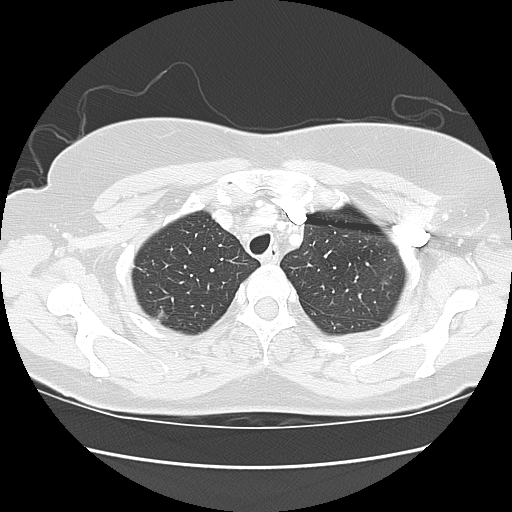
Axial chest CT slice 110 of 130 (counted from the lowest slice); tube voltage 120 kVp, convolution kernel LUNG; slices 2.50 mm thick, image width 340 mm.
Pulmonary nodule, outlined by one of the four readers. Box on this slice left=381, top=279, right=385, bottom=284, that reader's outline on this slice; longest diameter on this slice 4.3 mm. That reader's ratings, for the whole nodule: texture 3/5 (part-solid); margin 1/5 (indistinct); sphericity 4/5; calcification absent; internal structure soft tissue; subtlety 2/5; malignancy likelihood 3/5. Scale key (1–5): texture non-solid→solid, margin indistinct→circumscribed, sphericity linear→round, subtlety extremely subtle→obvious, malignancy likelihood highly unlikely→highly suspicious of cancer. Box edges are in pixels from the top-left corner of the image.